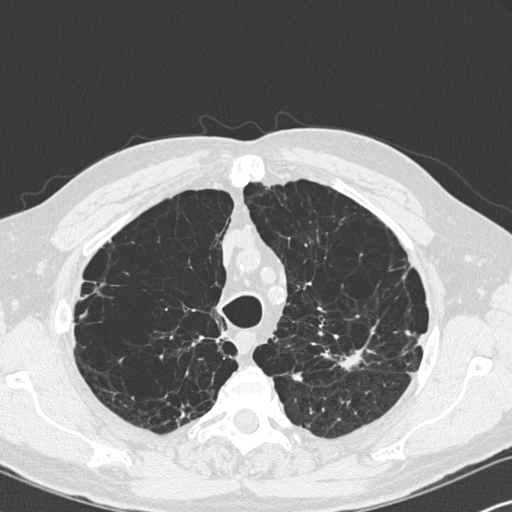
Slice 254/347 of a chest CT, counting up from the lowest; image width 320 mm, slice thickness 1.00 mm. Two pulmonary nodules on this slice, listed from the image's left to its right. (1) Pulmonary nodule, outlined by two of the four readers. Box on this slice left=292, top=371, right=303, bottom=382, the union of the readers' outlines on this slice; the two outlines give a longest diameter on this slice between 7.6 and 7.8 mm. Ratings across the readers, for the whole nodule: texture 5/5 (solid), both readers agreeing; margin from 2/5 to 4/5 across the two readers; sphericity from 2/5 to 4/5 across the two readers; calcification absent, both readers agreeing; internal structure soft tissue from both readers; subtlety from 4/5 to 5/5 across the two readers; malignancy likelihood 3/5 from both readers. (2) Pulmonary nodule, outlined by one of the four readers. Box on this slice left=338, top=349, right=362, bottom=372, that reader's outline on this slice; longest diameter on this slice 17.7 mm. Ratings by that reader, for the whole nodule: texture 5/5 (solid); margin 4/5; sphericity 3/5 (ovoid); calcification absent; internal structure soft tissue; subtlety 5/5; malignancy likelihood 4/5. Scale key (1–5): texture non-solid→solid, margin indistinct→circumscribed, sphericity linear→round, subtlety extremely subtle→obvious, malignancy likelihood highly unlikely→highly suspicious of cancer. Box edges are in pixels from the top-left corner of the image.
Scan settings: 120 kVp, B45f reconstruction kernel.